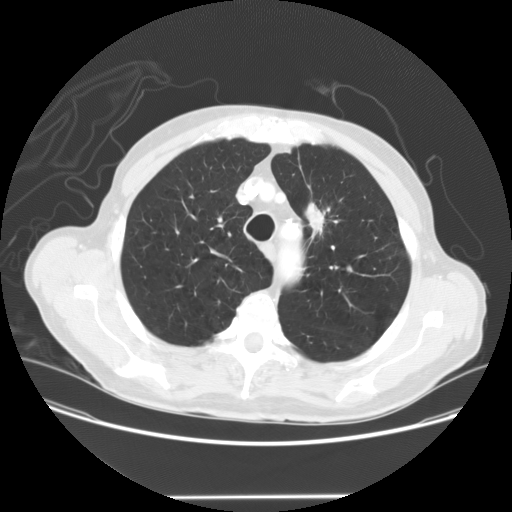
Axial chest CT slice 117 of 147 (counted from the lowest slice); tube voltage 120 kVp, convolution kernel STANDARD; slices 2.50 mm thick, image width 400 mm.
Pulmonary nodule, outlined by all four readers. Box on this slice left=304, top=201, right=326, bottom=241, the union of the readers' outlines on this slice; longest diameter on this slice 26.4–30.5 mm across the four outlines. The readers' ratings, as ranges where they differ, for the whole nodule: texture from 3/5 (part-solid) to 5/5 (solid) across the four readers; margin from 2/5 to 5/5 (circumscribed) across the four readers; sphericity 3/5 (ovoid) from all four readers; calcification absent, all four readers agreeing; internal structure soft tissue from all four readers; subtlety rated between 4 and 5 out of 5 by the four readers; malignancy likelihood rated between 3 and 5 out of 5 by the four readers. Scale key (1–5): texture non-solid→solid, margin indistinct→circumscribed, sphericity linear→round, subtlety extremely subtle→obvious, malignancy likelihood highly unlikely→highly suspicious of cancer. Box edges are in pixels from the top-left corner of the image.